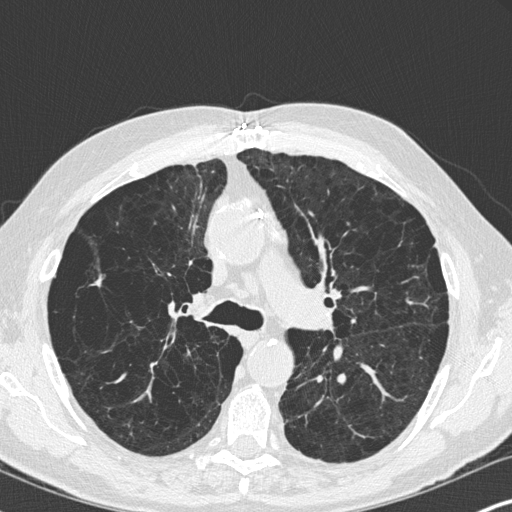
Chest CT, axial plane, 120 kVp, kernel B45f. Slice 208/347 from the bottom of the scan; thickness 1.00 mm; image width 320 mm.
Pulmonary nodule outlined by two of the four readers; box left=94, top=275, right=102, bottom=287 (the union of the readers' outlines on this slice); median longest diameter on this slice 6.9 mm (readers' outlines 6.2–7.6 mm). Median ratings and the readers' spread, for the whole nodule: texture 5/5 (solid) from both readers; margin 4/5 at the median of two readers, spread 3/5 to 5/5 (circumscribed); sphericity 2/5, both readers agreeing; calcification absent from both readers; internal structure soft tissue, both readers agreeing; subtlety 3/5, both readers agreeing; median malignancy likelihood 2.5/5 (readers ranged 2–3). Scale key (1–5): texture non-solid→solid, margin indistinct→circumscribed, sphericity linear→round, subtlety extremely subtle→obvious, malignancy likelihood highly unlikely→highly suspicious of cancer. Box edges are in pixels from the top-left corner of the image.